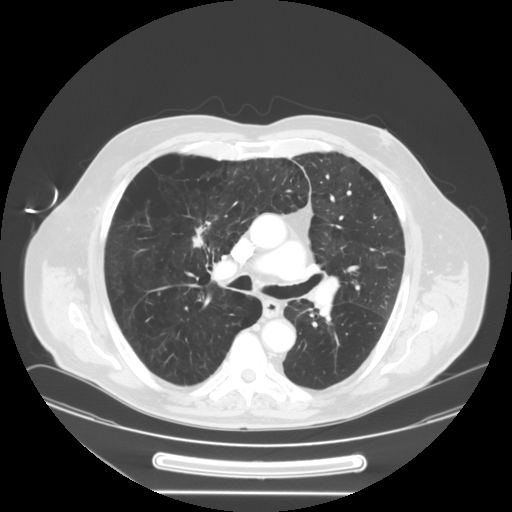
Axial slice 94 of 148 of a chest CT (slice 1 is the lowest), reconstructed with the STANDARD kernel at 120 kVp; 2.50 mm slice thickness and 440 mm image width.
Pulmonary nodule, outlined three times (the source holds two more outlines, not used). Box on this slice left=191, top=220, right=212, bottom=249, the union of the readers' outlines on this slice; longest diameter on this slice 20.9–28.6 mm across the three outlines. The readers' ratings, as ranges where they differ, for the whole nodule: texture 5/5 (solid) from all three readers; margin from 2/5 to 5/5 (circumscribed) across the three readers; sphericity from 2/5 to 3/5 (ovoid) across the three readers; calcification absent, all three readers agreeing; internal structure soft tissue, all three readers agreeing; subtlety 5/5, all three readers agreeing; malignancy likelihood from 3/5 to 5/5 across the three readers. Scale key (1–5): texture non-solid→solid, margin indistinct→circumscribed, sphericity linear→round, subtlety extremely subtle→obvious, malignancy likelihood highly unlikely→highly suspicious of cancer. Box edges are in pixels from the top-left corner of the image.